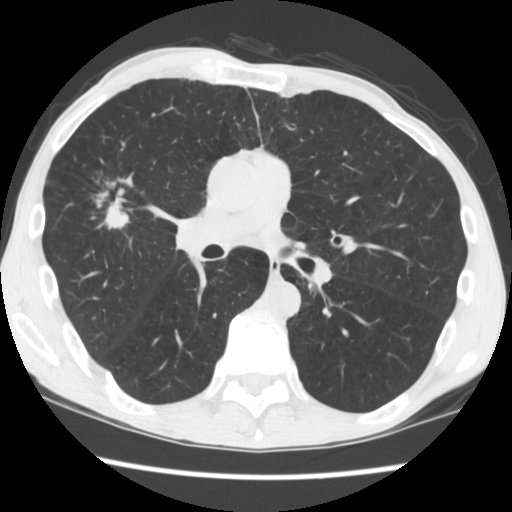
Axial slice 96 of 181 of a chest CT (slice 1 is the lowest), reconstructed with the STANDARD kernel at 120 kVp; 2.50 mm slice thickness and 330 mm image width.
Pulmonary nodule at left=89, top=171, right=135, bottom=234 (box = the union of the readers' outlines on this slice), outlined by all four readers; median longest diameter on this slice 40.3 mm (readers' outlines 29.8–44.1 mm). Ratings, median across the readers with their spread, for the whole nodule: texture 4/5 at the median of four readers, spread 4/5 to 5/5 (solid); median margin 3/5 (readers ranged 2/5 to 4/5); median sphericity 3.5/5 (readers ranged 2/5 to 5/5 (round)); calcification absent from all four readers; internal structure soft tissue from all four readers; subtlety 5/5 from all four readers; malignancy likelihood 5/5 from all four readers. Scale key (1–5): texture non-solid→solid, margin indistinct→circumscribed, sphericity linear→round, subtlety extremely subtle→obvious, malignancy likelihood highly unlikely→highly suspicious of cancer. Box edges are in pixels from the top-left corner of the image.